One axial slice (120 of 186, counting up from the lowest) of a chest CT acquired at 120 kVp with the B30f kernel; the image is 300 mm wide and the slice is 2.00 mm thick.
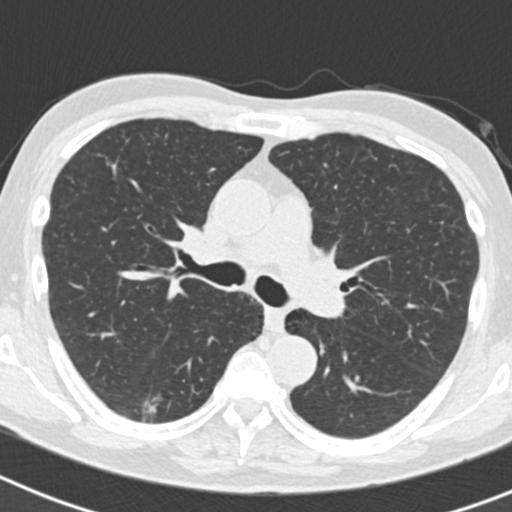
Pulmonary nodule, outlined by three of the four readers. Box on this slice left=141, top=402, right=158, bottom=413, the union of the readers' outlines on this slice; median longest diameter on this slice 8.8 mm (readers' outlines 8.8–11.6 mm). Median ratings and the readers' spread, for the whole nodule: median texture 4/5 (readers ranged 4/5 to 5/5 (solid)); median margin 3/5 (readers ranged 3/5 to 4/5); sphericity 3/5 (ovoid) at the median of three readers, spread 2/5 to 4/5; calcification absent from all three readers; internal structure soft tissue from all three readers; median subtlety 5/5 (readers ranged 4–5); median malignancy likelihood 5/5 (readers ranged 3–5). Scale key (1–5): texture non-solid→solid, margin indistinct→circumscribed, sphericity linear→round, subtlety extremely subtle→obvious, malignancy likelihood highly unlikely→highly suspicious of cancer. Box edges are in pixels from the top-left corner of the image.